Chest CT, axial plane, 120 kVp, kernel B45f. Slice 200/348 from the bottom of the scan; thickness 1.00 mm; image width 360 mm.
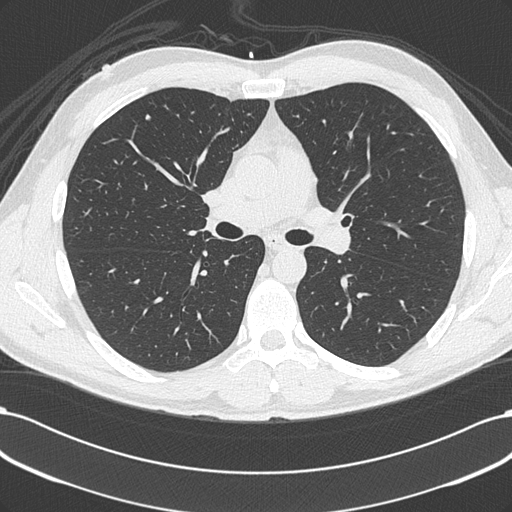
Pulmonary nodule outlined by one of the four readers; box left=145, top=114, right=151, bottom=120 (that reader's outline on this slice); longest diameter on this slice 5.5 mm. Ratings by that reader, for the whole nodule: texture 5/5 (solid); margin 5/5 (circumscribed); sphericity 5/5 (round); calcification absent; internal structure soft tissue; subtlety 4/5; malignancy likelihood 2/5. Scale key (1–5): texture non-solid→solid, margin indistinct→circumscribed, sphericity linear→round, subtlety extremely subtle→obvious, malignancy likelihood highly unlikely→highly suspicious of cancer. Box edges are in pixels from the top-left corner of the image.